Axial slice 83 of 113 of a chest CT (slice 1 is the lowest), reconstructed with the STANDARD kernel at 120 kVp; 2.50 mm slice thickness and 360 mm image width.
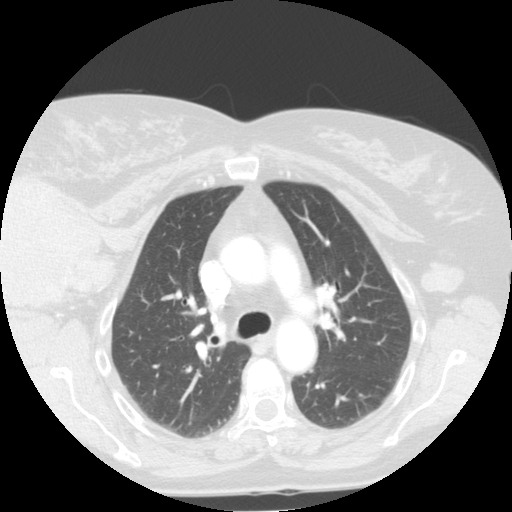
No nodule of 3 mm or larger was outlined by any of the four readers on this slice.